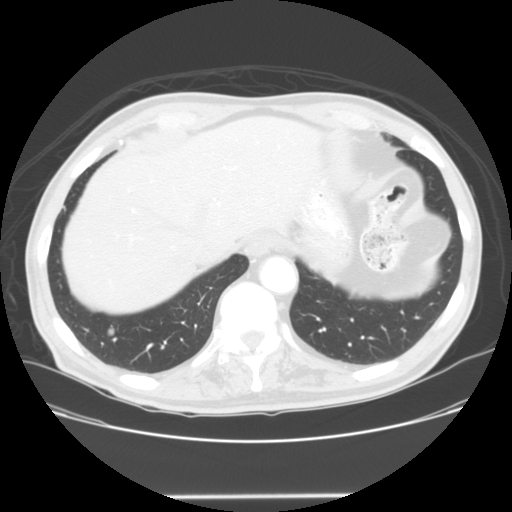
This is axial slice 31 of 128 (slice 1 is the lowest) of a chest CT; the image is 380 mm wide and the slice is 2.50 mm thick. Pulmonary nodule outlined by all four readers; box left=106, top=327, right=114, bottom=336 (the union of the readers' outlines on this slice); longest diameter on this slice 6.7 mm on average over the four outlines (5.4–7.9 mm). The readers' prevailing ratings and who disagreed, for the whole nodule: texture 5/5 (solid) from all four readers; margin split among the readers: 4/5 (two), 5/5 (circumscribed) (two); sphericity 4/5 by two of four readers; the rest gave 3/5 (ovoid) (one), 5/5 (round) (one); calcification absent, all four readers agreeing; internal structure soft tissue from all four readers; subtlety 4/5 by two of four readers; the rest gave 3/5 (one), 5/5 (one); malignancy likelihood 3/5 by two of four readers; the rest gave 2/5 (one), 4/5 (one). Scale key (1–5): texture non-solid→solid, margin indistinct→circumscribed, sphericity linear→round, subtlety extremely subtle→obvious, malignancy likelihood highly unlikely→highly suspicious of cancer. Box edges are in pixels from the top-left corner of the image.
Acquired at 120 kVp and reconstructed with the STANDARD kernel.